Chest CT, axial plane, 120 kVp, kernel BONE. Slice 166/291 from the bottom of the scan; thickness 1.25 mm; image width 420 mm.
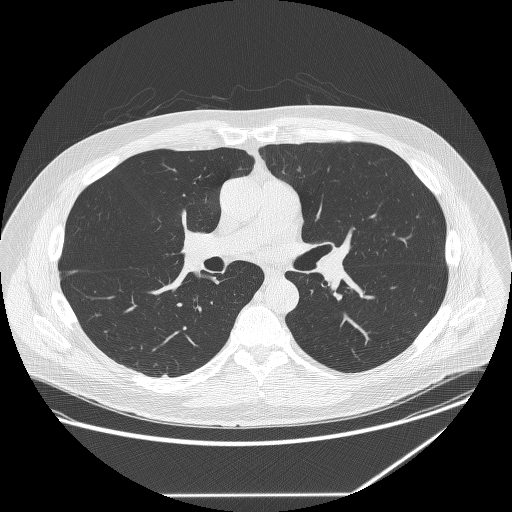
The readers outlined no nodule of 3 mm or more on this slice.